Chest CT, axial plane, 120 kVp, kernel B30f. Slice 111/172 from the bottom of the scan; thickness 2.00 mm; image width 340 mm.
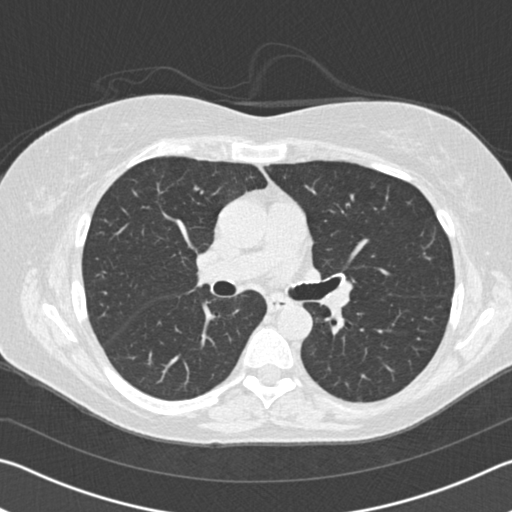
No nodule of 3 mm or larger was outlined by any of the four readers on this slice.